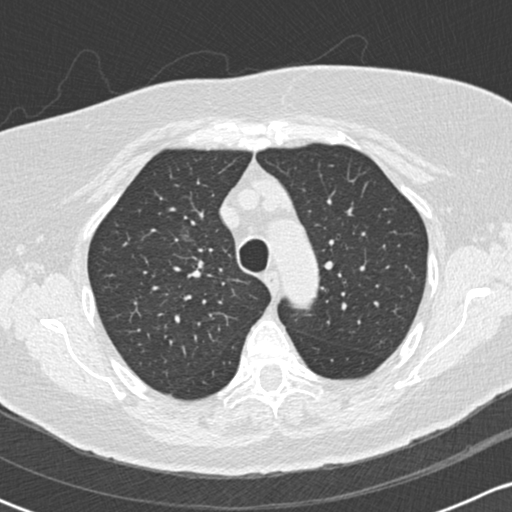
Axial slice 130 of 172 of a chest CT (slice 1 is the lowest), reconstructed with the B30f kernel at 120 kVp; 2.00 mm slice thickness and 310 mm image width.
Pulmonary nodule at left=182, top=234, right=191, bottom=241 (box = that reader's outline on this slice), outlined by one of the four readers; longest diameter on this slice 6.0 mm. Ratings by that reader, for the whole nodule: texture 1/5 (non-solid); margin 1/5 (indistinct); sphericity 2/5; calcification absent; internal structure soft tissue; subtlety 1/5; malignancy likelihood 4/5. Scale key (1–5): texture non-solid→solid, margin indistinct→circumscribed, sphericity linear→round, subtlety extremely subtle→obvious, malignancy likelihood highly unlikely→highly suspicious of cancer. Box edges are in pixels from the top-left corner of the image.